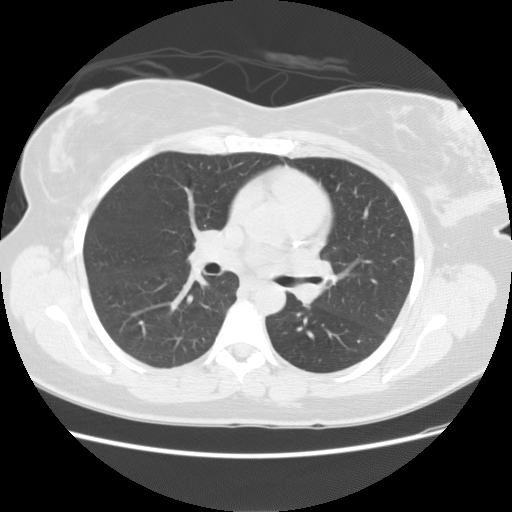
Axial chest CT slice 81 of 127 (counted from the lowest slice); tube voltage 120 kVp, convolution kernel STANDARD; slices 2.50 mm thick, image width 360 mm.
None of the four readers outlined a nodule of 3 mm or more on this slice.